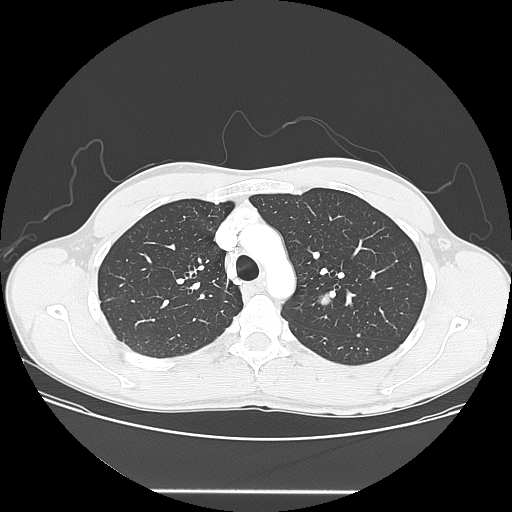
One axial slice (113 of 150, counting up from the lowest) of a chest CT acquired at 120 kVp with the LUNG kernel; the image is 400 mm wide and the slice is 2.50 mm thick.
Pulmonary nodule outlined by all four readers; box left=319, top=292, right=332, bottom=305 (the union of the readers' outlines on this slice); longest diameter on this slice 9.9–11.3 mm across the four outlines. Ratings across the readers, for the whole nodule: texture from 4/5 to 5/5 (solid) across the four readers; margin from 3/5 to 5/5 (circumscribed) across the four readers; sphericity from 3/5 (ovoid) to 5/5 (round) across the four readers; calcification absent from all four readers; internal structure soft tissue from all four readers; subtlety rated between 3 and 5 out of 5 by the four readers; malignancy likelihood 2–4/5 (the readers disagree). Scale key (1–5): texture non-solid→solid, margin indistinct→circumscribed, sphericity linear→round, subtlety extremely subtle→obvious, malignancy likelihood highly unlikely→highly suspicious of cancer. Box edges are in pixels from the top-left corner of the image.